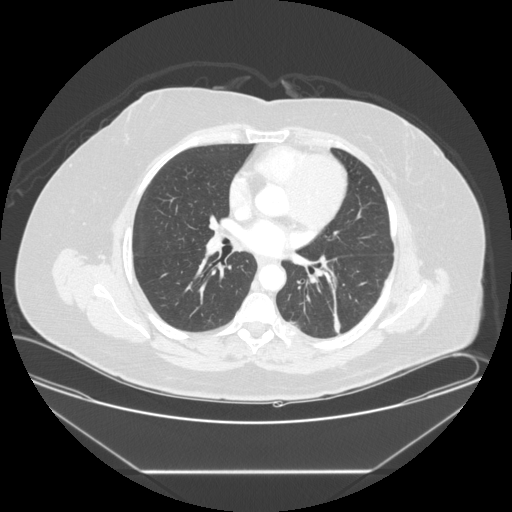
This is axial slice 130 of 225 (slice 1 is the lowest) of a chest CT; the image is 424 mm wide and the slice is 1.25 mm thick. None of the four readers outlined a nodule of 3 mm or more on this slice.
Tube voltage 120 kVp; convolution kernel STANDARD.